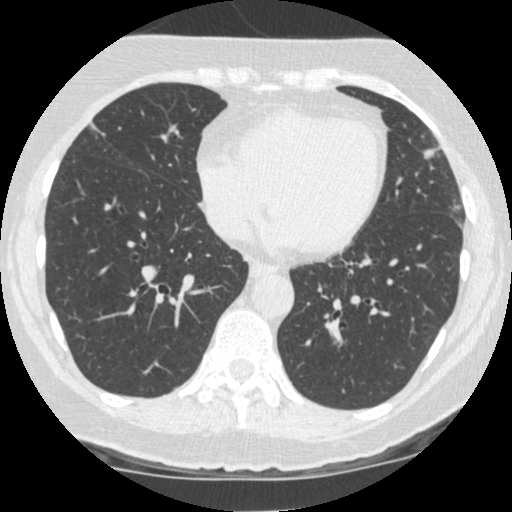
Axial chest CT slice 166 of 481 (counted from the lowest slice); 1.25 mm thick, image width 300 mm. Pulmonary nodule, outlined by all four readers. Box on this slice left=423, top=148, right=436, bottom=160, the union of the readers' outlines on this slice; longest diameter on this slice 6.7–9.3 mm across the four outlines. Ratings across the readers, for the whole nodule: texture 5/5 (solid), all four readers agreeing; margin from 4/5 to 5/5 (circumscribed) across the four readers; sphericity from 4/5 to 5/5 (round) across the four readers; calcification absent, all four readers agreeing; internal structure soft tissue from all four readers; subtlety from 4/5 to 5/5 across the four readers; malignancy likelihood rated between 2 and 5 out of 5 by the four readers. Scale key (1–5): texture non-solid→solid, margin indistinct→circumscribed, sphericity linear→round, subtlety extremely subtle→obvious, malignancy likelihood highly unlikely→highly suspicious of cancer. Box edges are in pixels from the top-left corner of the image.
Tube voltage 120 kVp; convolution kernel STANDARD.